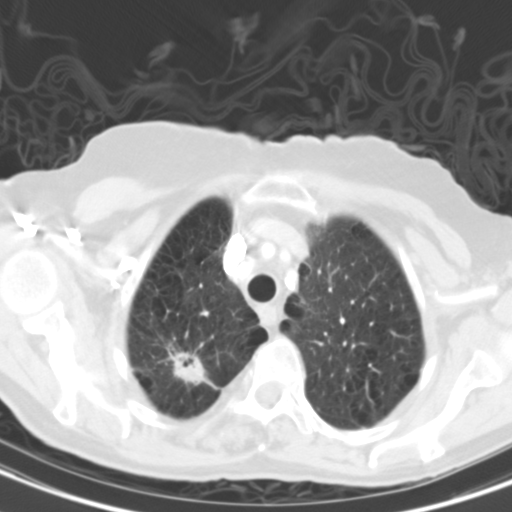
Chest CT, axial plane, 130 kVp, kernel B31s. Slice 99/117 from the bottom of the scan; thickness 3.00 mm; image width 290 mm.
Pulmonary nodule outlined by all four readers; box left=169, top=345, right=216, bottom=388 (the union of the readers' outlines on this slice); longest diameter on this slice 23.4–35.3 mm across the four outlines. Ratings across the readers, for the whole nodule: texture 5/5 (solid), all four readers agreeing; margin from 1/5 (indistinct) to 4/5 across the four readers; sphericity from 3/5 (ovoid) to 5/5 (round) across the four readers; calcification absent from all four readers; internal structure soft tissue, all four readers agreeing; subtlety 5/5 from all four readers; malignancy likelihood 5/5 from all four readers. Scale key (1–5): texture non-solid→solid, margin indistinct→circumscribed, sphericity linear→round, subtlety extremely subtle→obvious, malignancy likelihood highly unlikely→highly suspicious of cancer. Box edges are in pixels from the top-left corner of the image.